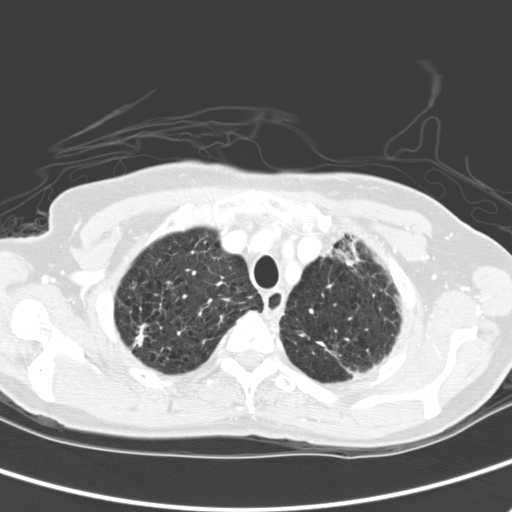
Chest CT, axial plane, 120 kVp, kernel D. Slice 217/280 from the bottom of the scan; thickness 2.00 mm; image width 314 mm.
Pulmonary nodule outlined by all four readers; box left=130, top=323, right=149, bottom=350 (the union of the readers' outlines on this slice); longest diameter on this slice 17.1 mm on average over the four outlines (15.9–18.7 mm). The readers' prevailing ratings and who disagreed, for the whole nodule: texture 5/5 (solid) by two of four readers; the rest gave 3/5 (part-solid) (one), 4/5 (one); margin 1/5 (indistinct) by two of four readers; the rest gave 4/5 (one), 5/5 (circumscribed) (one); sphericity 2/5 by two of four readers; the rest gave 3/5 (ovoid) (one), 4/5 (one); calcification absent, all four readers agreeing; internal structure soft tissue from all four readers; subtlety 5/5 by two of four readers; the rest gave 2/5 (one), 4/5 (one); malignancy likelihood 4/5 by two of four readers; the rest gave 3/5 (one), 5/5 (one). Scale key (1–5): texture non-solid→solid, margin indistinct→circumscribed, sphericity linear→round, subtlety extremely subtle→obvious, malignancy likelihood highly unlikely→highly suspicious of cancer. Box edges are in pixels from the top-left corner of the image.